One axial slice (195 of 477, counting up from the lowest) of a chest CT acquired at 120 kVp with the STANDARD kernel; the image is 320 mm wide and the slice is 1.25 mm thick.
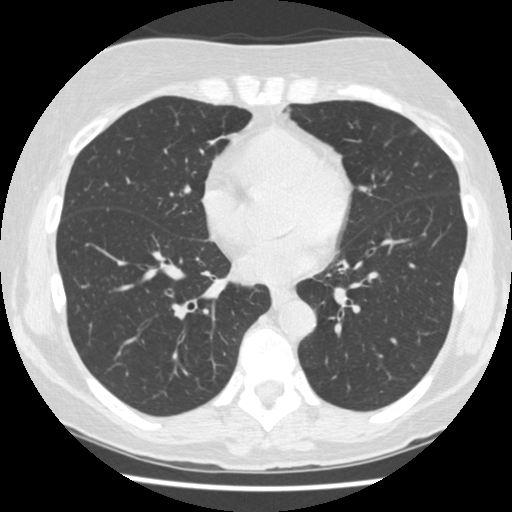
Pulmonary nodule, outlined by all four readers, three of them on this slice. Box on this slice left=410, top=128, right=418, bottom=136, the union of the readers' outlines on this slice; longest diameter on this slice 5.1 mm on average over the three outlines (4.9–5.3 mm). Ratings, by the readers' most common answer with dissent counted, for the whole nodule: most readers (three of four) put texture at 5/5 (solid), others 3/5 (part-solid) (one); margin 3/5 by two of four readers; the rest gave 1/5 (indistinct) (one), 5/5 (circumscribed) (one); sphericity split among the readers: 4/5 (two), 5/5 (round) (two); calcification absent, all four readers agreeing; internal structure soft tissue from all four readers; subtlety 3/5 by two of four readers; the rest gave 2/5 (one), 4/5 (one); malignancy likelihood 2/5 by two of four readers; the rest gave 1/5 (one), 3/5 (one). Scale key (1–5): texture non-solid→solid, margin indistinct→circumscribed, sphericity linear→round, subtlety extremely subtle→obvious, malignancy likelihood highly unlikely→highly suspicious of cancer. Box edges are in pixels from the top-left corner of the image.